One axial slice (228 of 372, counting up from the lowest) of a chest CT acquired at 120 kVp with the STANDARD kernel; the image is 300 mm wide and the slice is 1.25 mm thick.
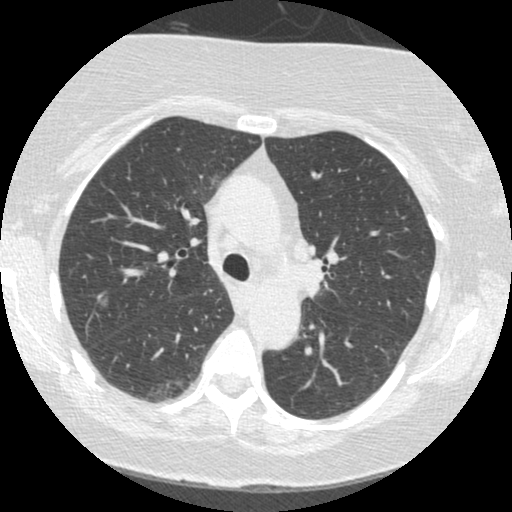
Pulmonary nodule outlined by three of the four readers; box left=99, top=296, right=108, bottom=309 (the union of the readers' outlines on this slice); median longest diameter on this slice 6.9 mm (readers' outlines 6.9–7.9 mm). Ratings, median across the readers with their spread, for the whole nodule: texture 4/5 at the median of three readers, spread 1/5 (non-solid) to 4/5; margin 4/5 at the median of three readers, spread 1/5 (indistinct) to 4/5; sphericity 4/5 at the median of three readers, spread 4/5 to 5/5 (round); calcification absent, all three readers agreeing; internal structure soft tissue from all three readers; median subtlety 4/5 (readers ranged 2–4); malignancy likelihood 3/5 at the median of three readers, spread 3–4. Scale key (1–5): texture non-solid→solid, margin indistinct→circumscribed, sphericity linear→round, subtlety extremely subtle→obvious, malignancy likelihood highly unlikely→highly suspicious of cancer. Box edges are in pixels from the top-left corner of the image.